Axial slice 135 of 171 of a chest CT (slice 1 is the lowest), reconstructed with the B30f kernel at 120 kVp; 2.00 mm slice thickness and 280 mm image width.
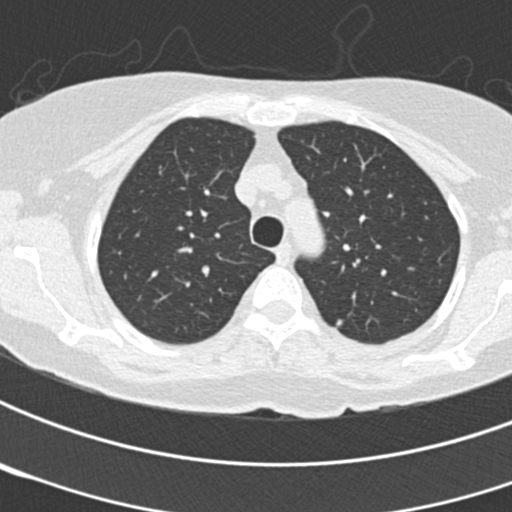
Pulmonary nodule, outlined by two of the four readers. Box on this slice left=335, top=319, right=342, bottom=325, the union of the readers' outlines on this slice; median longest diameter on this slice 3.9 mm (readers' outlines 3.2–4.7 mm). Ratings, median across the readers with their spread, for the whole nodule: texture 5/5 (solid) from both readers; median margin 4.5/5 (readers ranged 4/5 to 5/5 (circumscribed)); sphericity 4/5, both readers agreeing; calcification absent, both readers agreeing; internal structure soft tissue from both readers; subtlety 4/5 from both readers; malignancy likelihood 2.5/5 at the median of two readers, spread 2–3. Scale key (1–5): texture non-solid→solid, margin indistinct→circumscribed, sphericity linear→round, subtlety extremely subtle→obvious, malignancy likelihood highly unlikely→highly suspicious of cancer. Box edges are in pixels from the top-left corner of the image.